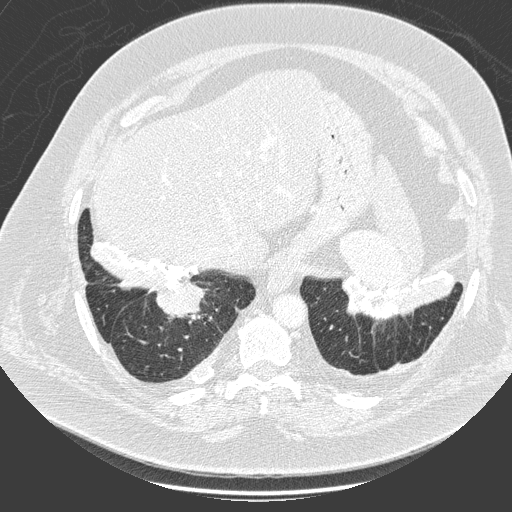
One axial slice (40 of 280, counting up from the lowest) of a chest CT acquired at 140 kVp with the D kernel; the image is 410 mm wide and the slice is 1.00 mm thick.
Pulmonary nodule at left=157, top=282, right=205, bottom=318 (box = that reader's outline on this slice), outlined by one of the four readers; longest diameter on this slice 39.6 mm. Ratings by that reader, for the whole nodule: texture 5/5 (solid); margin 4/5; sphericity 5/5 (round); calcification non-central calcification; internal structure soft tissue; subtlety 5/5; malignancy likelihood 5/5. Scale key (1–5): texture non-solid→solid, margin indistinct→circumscribed, sphericity linear→round, subtlety extremely subtle→obvious, malignancy likelihood highly unlikely→highly suspicious of cancer. Box edges are in pixels from the top-left corner of the image.